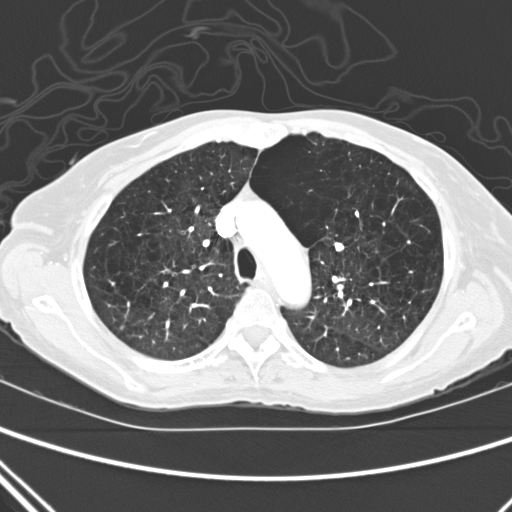
Axial chest CT slice 190 of 280 (counted from the lowest slice); tube voltage 120 kVp, convolution kernel D; slices 2.00 mm thick, image width 321 mm.
Pulmonary nodule outlined by two of the four readers; box left=120, top=325, right=124, bottom=329 (the union of the readers' outlines on this slice); longest diameter on this slice 2.7 mm on average over the two outlines (2.3–3.1 mm). Ratings, by the readers' most common answer with dissent counted, for the whole nodule: texture 5/5 (solid), both readers agreeing; margin 5/5 (circumscribed) from both readers; sphericity split among the readers: 4/5 (one), 5/5 (round) (one); calcification absent from both readers; internal structure soft tissue from both readers; subtlety split among the readers: 2/5 (one), 3/5 (one); malignancy likelihood 2/5 from both readers. Scale key (1–5): texture non-solid→solid, margin indistinct→circumscribed, sphericity linear→round, subtlety extremely subtle→obvious, malignancy likelihood highly unlikely→highly suspicious of cancer. Box edges are in pixels from the top-left corner of the image.